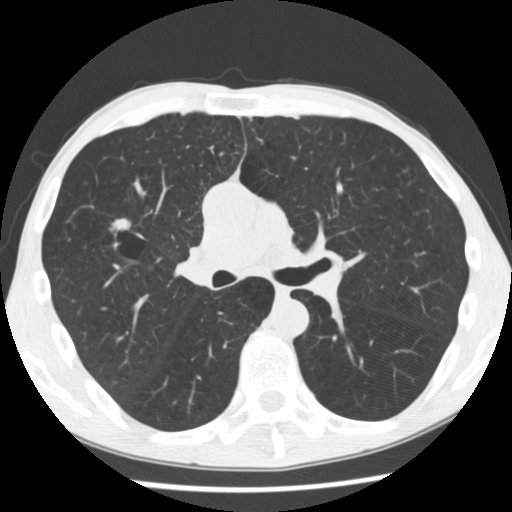
Slice 167/292 of a chest CT, counting up from the lowest; image width 330 mm, slice thickness 2.50 mm. Pulmonary nodule at left=108, top=217, right=132, bottom=236 (box = the union of the readers' outlines on this slice), outlined three times (the source holds two more outlines, not used); the three outlines give a longest diameter on this slice between 13.3 and 16.2 mm. The readers' ratings, as ranges where they differ, for the whole nodule: texture 5/5 (solid), all three readers agreeing; margin from 2/5 to 4/5 across the three readers; sphericity from 2/5 to 4/5 across the three readers; calcification absent from all three readers; internal structure soft tissue from all three readers; subtlety rated between 4 and 5 out of 5 by the three readers; malignancy likelihood from 3/5 to 5/5 across the three readers. Scale key (1–5): texture non-solid→solid, margin indistinct→circumscribed, sphericity linear→round, subtlety extremely subtle→obvious, malignancy likelihood highly unlikely→highly suspicious of cancer. Box edges are in pixels from the top-left corner of the image.
Tube voltage 120 kVp; convolution kernel STANDARD.